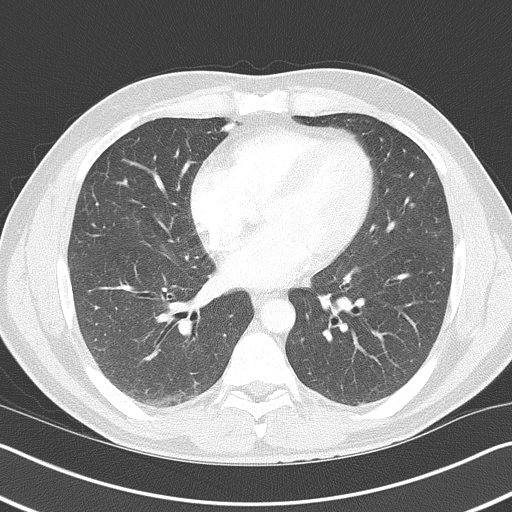
Axial slice 205 of 368 of a chest CT (slice 1 is the lowest), reconstructed with the B70f kernel at 120 kVp; 2.00 mm slice thickness and 338 mm image width.
Pulmonary nodule outlined by one of the four readers; box left=220, top=123, right=237, bottom=133 (that reader's outline on this slice); longest diameter on this slice 12.1 mm. That reader's ratings, for the whole nodule: texture 5/5 (solid); margin 5/5 (circumscribed); sphericity 5/5 (round); calcification solid calcification; internal structure soft tissue; subtlety 5/5; malignancy likelihood 1/5. Scale key (1–5): texture non-solid→solid, margin indistinct→circumscribed, sphericity linear→round, subtlety extremely subtle→obvious, malignancy likelihood highly unlikely→highly suspicious of cancer. Box edges are in pixels from the top-left corner of the image.